One axial slice (126 of 208, counting up from the lowest) of a chest CT acquired at 120 kVp with the BONE kernel; the image is 370 mm wide and the slice is 1.25 mm thick.
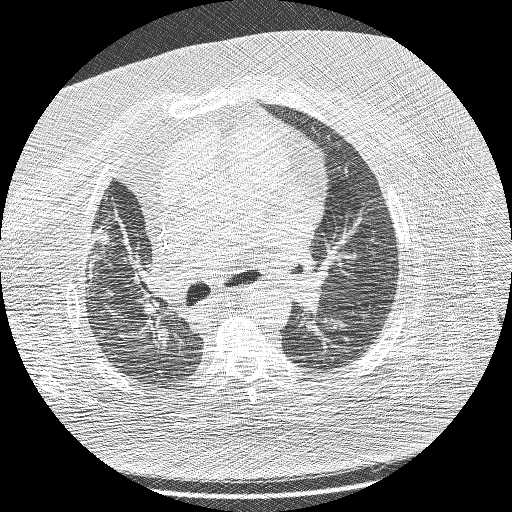
Pulmonary nodule at left=92, top=224, right=113, bottom=247 (box = the union of the readers' outlines on this slice), outlined by all four readers; the four outlines give a longest diameter on this slice between 12.0 and 17.6 mm. The readers' ratings, as ranges where they differ, for the whole nodule: texture 5/5 (solid) from all four readers; margin from 1/5 (indistinct) to 3/5 across the four readers; sphericity from 3/5 (ovoid) to 4/5 across the four readers; calcification absent from all four readers; internal structure soft tissue from all four readers; subtlety 5/5 from all four readers; malignancy likelihood 5/5 from all four readers. Scale key (1–5): texture non-solid→solid, margin indistinct→circumscribed, sphericity linear→round, subtlety extremely subtle→obvious, malignancy likelihood highly unlikely→highly suspicious of cancer. Box edges are in pixels from the top-left corner of the image.